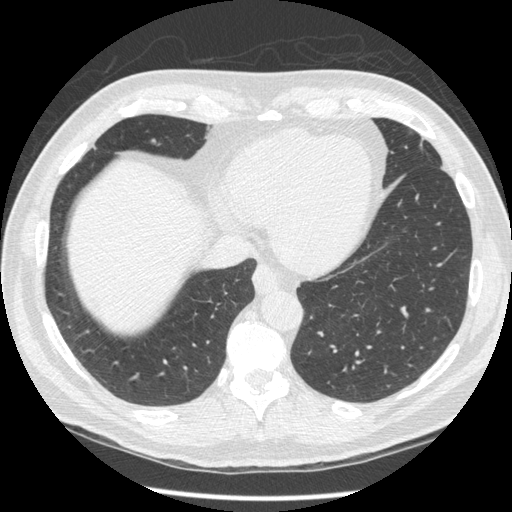
Axial slice 108 of 452 of a chest CT (slice 1 is the lowest), reconstructed with the STANDARD kernel at 120 kVp; 1.25 mm slice thickness and 360 mm image width.
Pulmonary nodule, outlined by one of the four readers. Box on this slice left=150, top=138, right=156, bottom=145, that reader's outline on this slice; longest diameter on this slice 5.4 mm. That reader's ratings, for the whole nodule: texture 5/5 (solid); margin 5/5 (circumscribed); sphericity 5/5 (round); calcification absent; internal structure soft tissue; subtlety 5/5; malignancy likelihood 3/5. Scale key (1–5): texture non-solid→solid, margin indistinct→circumscribed, sphericity linear→round, subtlety extremely subtle→obvious, malignancy likelihood highly unlikely→highly suspicious of cancer. Box edges are in pixels from the top-left corner of the image.